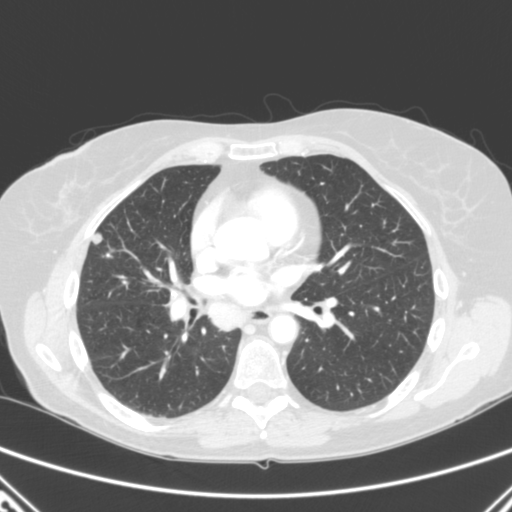
Axial chest CT slice 143 of 280 (counted from the lowest slice); tube voltage 120 kVp, convolution kernel B; slices 2.00 mm thick, image width 346 mm.
Two pulmonary nodules are outlined on this slice; from the image's left to its right: (1) Pulmonary nodule at left=92, top=233, right=103, bottom=244 (box = the union of the readers' outlines on this slice), outlined by all four readers; median longest diameter on this slice 8.5 mm (readers' outlines 8.2–8.7 mm). Ratings, median across the readers with their spread, for the whole nodule: median texture 5/5 (solid) (readers ranged 4/5 to 5/5 (solid)); margin 5/5 (circumscribed) at the median of four readers, spread 4/5 to 5/5 (circumscribed); sphericity 4/5 at the median of four readers, spread 3/5 (ovoid) to 5/5 (round); calcification absent, all four readers agreeing; internal structure soft tissue from all four readers; subtlety 4.5/5 at the median of four readers, spread 4–5; median malignancy likelihood 4/5 (readers ranged 3–4). (2) Pulmonary nodule, outlined by all four readers. Box on this slice left=105, top=252, right=110, bottom=258, the union of the readers' outlines on this slice; longest diameter on this slice 2.4–5.3 mm across the four outlines. The readers' ratings, as ranges where they differ, for the whole nodule: texture 5/5 (solid), all four readers agreeing; margin from 4/5 to 5/5 (circumscribed) across the four readers; sphericity from 3/5 (ovoid) to 5/5 (round) across the four readers; calcification: solid calcification (three), central calcification (one); internal structure soft tissue, all four readers agreeing; subtlety 5/5 from all four readers; malignancy likelihood 1/5, all four readers agreeing. Scale key (1–5): texture non-solid→solid, margin indistinct→circumscribed, sphericity linear→round, subtlety extremely subtle→obvious, malignancy likelihood highly unlikely→highly suspicious of cancer. Box edges are in pixels from the top-left corner of the image.